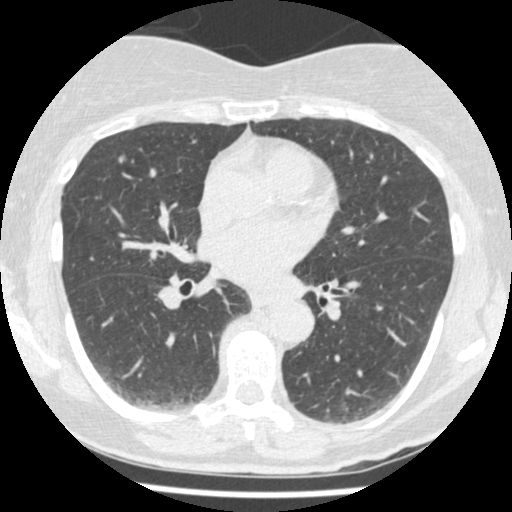
One axial slice (247 of 465, counting up from the lowest) of a chest CT acquired at 120 kVp with the STANDARD kernel; the image is 300 mm wide and the slice is 1.25 mm thick.
Pulmonary nodule, outlined by two of the four readers. Box on this slice left=118, top=154, right=126, bottom=165, the union of the readers' outlines on this slice; median longest diameter on this slice 6.8 mm (readers' outlines 6.8–6.9 mm). Median ratings and the readers' spread, for the whole nodule: texture 5/5 (solid) from both readers; margin 4.5/5 at the median of two readers, spread 4/5 to 5/5 (circumscribed); median sphericity 4/5 (readers ranged 3/5 (ovoid) to 5/5 (round)); calcification absent from both readers; internal structure soft tissue from both readers; subtlety 4/5, both readers agreeing; malignancy likelihood 3/5, both readers agreeing. Scale key (1–5): texture non-solid→solid, margin indistinct→circumscribed, sphericity linear→round, subtlety extremely subtle→obvious, malignancy likelihood highly unlikely→highly suspicious of cancer. Box edges are in pixels from the top-left corner of the image.